One axial slice (184 of 328, counting up from the lowest) of a chest CT acquired at 120 kVp with the D kernel; the image is 380 mm wide and the slice is 2.00 mm thick.
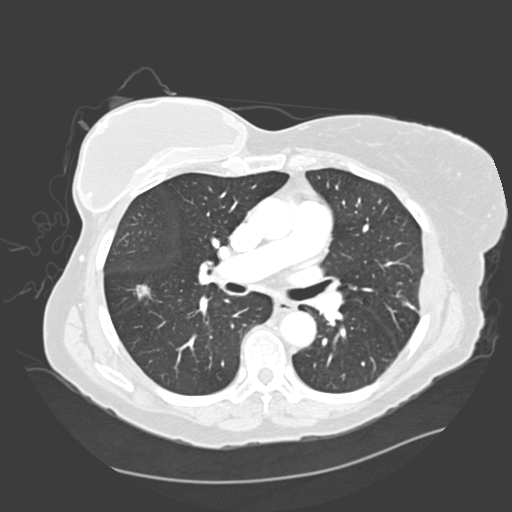
Pulmonary nodule outlined by all four readers; box left=133, top=285, right=153, bottom=301 (the union of the readers' outlines on this slice); median longest diameter on this slice 15.3 mm (readers' outlines 10.1–16.6 mm). Median ratings and the readers' spread, for the whole nodule: median texture 3.5/5 (readers ranged 3/5 (part-solid) to 5/5 (solid)); median margin 2.5/5 (readers ranged 2/5 to 4/5); sphericity 3/5 (ovoid) at the median of four readers, spread 2/5 to 3/5 (ovoid); calcification absent from all four readers; internal structure soft tissue, all four readers agreeing; subtlety 5/5 at the median of four readers, spread 4–5; median malignancy likelihood 4/5 (readers ranged 3–5). Scale key (1–5): texture non-solid→solid, margin indistinct→circumscribed, sphericity linear→round, subtlety extremely subtle→obvious, malignancy likelihood highly unlikely→highly suspicious of cancer. Box edges are in pixels from the top-left corner of the image.